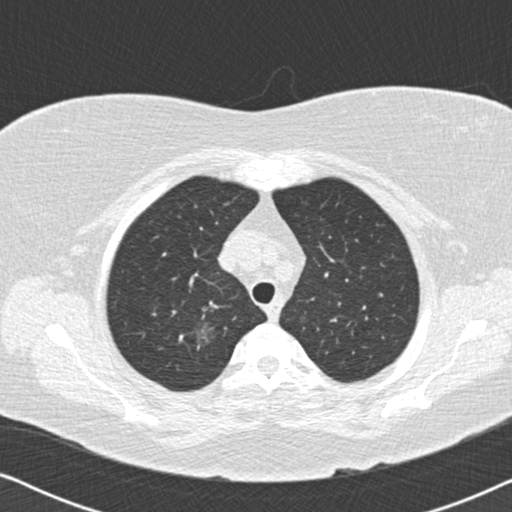
This is axial slice 152 of 177 (slice 1 is the lowest) of a chest CT; the image is 329 mm wide and the slice is 2.00 mm thick. Pulmonary nodule outlined by two of the four readers; box left=196, top=324, right=215, bottom=348 (the union of the readers' outlines on this slice); median longest diameter on this slice 16.1 mm (readers' outlines 16.1 mm). Ratings, median across the readers with their spread, for the whole nodule: texture 1/5 (non-solid), both readers agreeing; margin 1/5 (indistinct), both readers agreeing; sphericity 2.5/5 at the median of two readers, spread 2/5 to 3/5 (ovoid); calcification absent, both readers agreeing; internal structure soft tissue from both readers; median subtlety 1.5/5 (readers ranged 1–2); malignancy likelihood 3/5 from both readers. Scale key (1–5): texture non-solid→solid, margin indistinct→circumscribed, sphericity linear→round, subtlety extremely subtle→obvious, malignancy likelihood highly unlikely→highly suspicious of cancer. Box edges are in pixels from the top-left corner of the image.
Tube voltage 120 kVp; convolution kernel B30f.